Axial chest CT slice 170 of 605 (counted from the lowest slice); tube voltage 120 kVp, convolution kernel STANDARD; slices 1.25 mm thick, image width 360 mm.
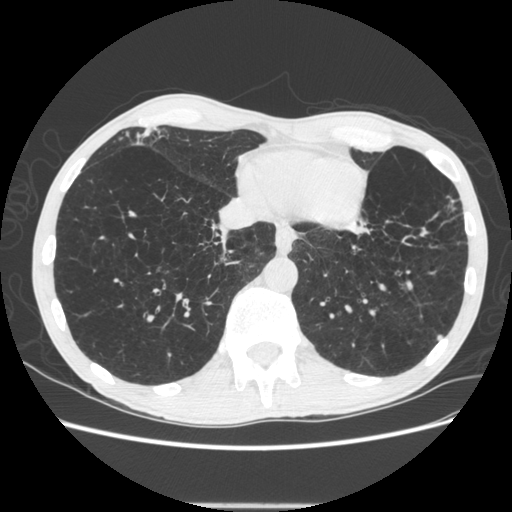
Pulmonary nodule, outlined by one of the four readers. Box on this slice left=437, top=335, right=442, bottom=341, that reader's outline on this slice; longest diameter on this slice 5.5 mm. That reader's ratings, for the whole nodule: texture 5/5 (solid); margin 5/5 (circumscribed); sphericity 4/5; calcification absent; internal structure soft tissue; subtlety 3/5; malignancy likelihood 3/5. Scale key (1–5): texture non-solid→solid, margin indistinct→circumscribed, sphericity linear→round, subtlety extremely subtle→obvious, malignancy likelihood highly unlikely→highly suspicious of cancer. Box edges are in pixels from the top-left corner of the image.